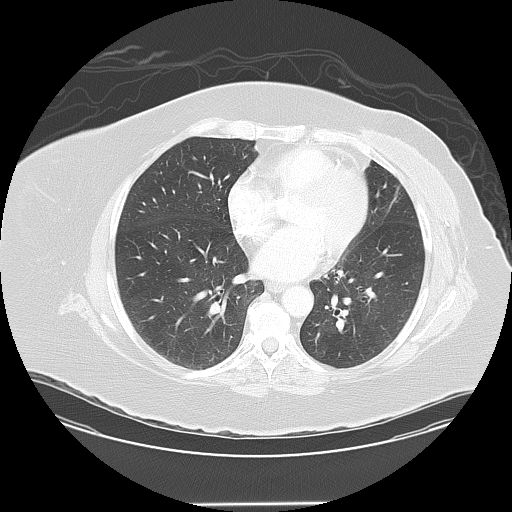
Slice 70/133 of a chest CT, counting up from the lowest; image width 440 mm, slice thickness 2.50 mm. No nodule 3 mm or larger was outlined here by any reader.
Acquired at 120 kVp and reconstructed with the LUNG kernel.